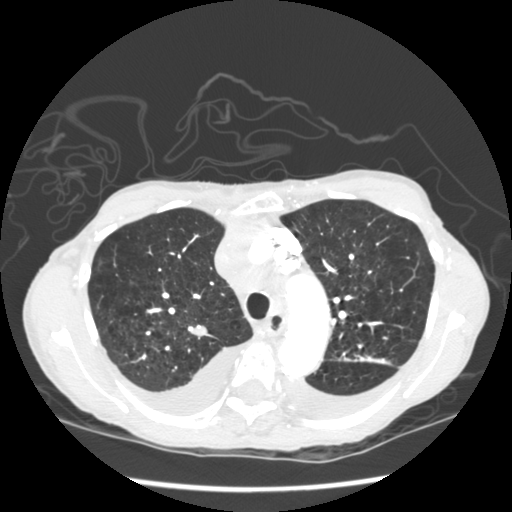
Slice 170/233 of a chest CT, counting up from the lowest; image width 340 mm, slice thickness 1.25 mm. Pulmonary nodule, outlined by all four readers. Box on this slice left=188, top=325, right=207, bottom=339, the union of the readers' outlines on this slice; longest diameter on this slice 11.1 mm on average over the four outlines (9.9–12.8 mm). The readers' prevailing ratings and who disagreed, for the whole nodule: texture 5/5 (solid) from all four readers; most readers (three of four) put margin at 5/5 (circumscribed), others 4/5 (one); sphericity split among the readers: 3/5 (ovoid) (two), 4/5 (two); calcification absent from all four readers; internal structure soft tissue, all four readers agreeing; subtlety 5/5 by three of four readers; the rest gave 4/5 (one); malignancy likelihood 3/5 by two of four readers; the rest gave 2/5 (one), 4/5 (one). Scale key (1–5): texture non-solid→solid, margin indistinct→circumscribed, sphericity linear→round, subtlety extremely subtle→obvious, malignancy likelihood highly unlikely→highly suspicious of cancer. Box edges are in pixels from the top-left corner of the image.
Tube voltage 120 kVp; convolution kernel STANDARD.